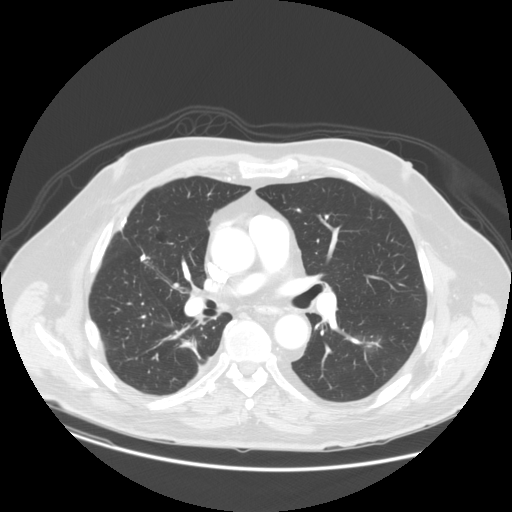
Axial chest CT slice 70 of 140 (counted from the lowest slice); tube voltage 120 kVp, convolution kernel STANDARD; slices 2.50 mm thick, image width 420 mm.
Pulmonary nodule outlined by one of the four readers; box left=359, top=335, right=380, bottom=353 (that reader's outline on this slice); longest diameter on this slice 19.8 mm. Ratings by that reader, for the whole nodule: texture 1/5 (non-solid); margin 2/5; sphericity 5/5 (round); calcification absent; internal structure soft tissue; subtlety 1/5; malignancy likelihood 2/5. Scale key (1–5): texture non-solid→solid, margin indistinct→circumscribed, sphericity linear→round, subtlety extremely subtle→obvious, malignancy likelihood highly unlikely→highly suspicious of cancer. Box edges are in pixels from the top-left corner of the image.